One axial slice (310 of 506, counting up from the lowest) of a chest CT acquired at 120 kVp with the B30f kernel; the image is 358 mm wide and the slice is 0.75 mm thick.
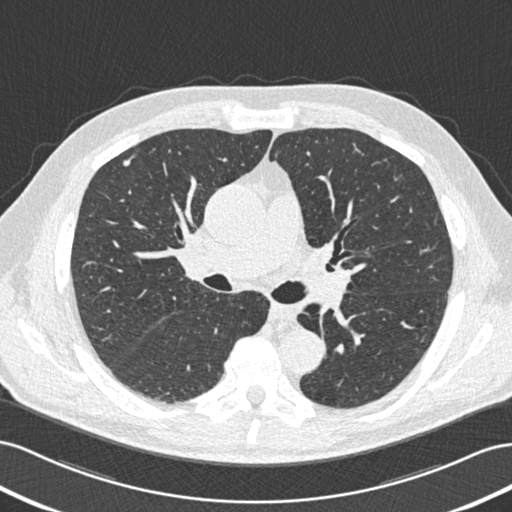
Pulmonary nodule, outlined by all four readers. Box on this slice left=123, top=156, right=134, bottom=167, the union of the readers' outlines on this slice; longest diameter on this slice 7.0 mm on average over the four outlines (5.5–9.5 mm). The readers' prevailing ratings and who disagreed, for the whole nodule: texture 5/5 (solid) from all four readers; margin 4/5 by two of four readers; the rest gave 2/5 (one), 5/5 (circumscribed) (one); sphericity 3/5 (ovoid) by two of four readers; the rest gave 4/5 (one), 5/5 (round) (one); calcification absent from all four readers; internal structure soft tissue, all four readers agreeing; subtlety split among the readers: 3/5 (two), 4/5 (two); malignancy likelihood 3/5 by two of four readers; the rest gave 1/5 (one), 2/5 (one). Scale key (1–5): texture non-solid→solid, margin indistinct→circumscribed, sphericity linear→round, subtlety extremely subtle→obvious, malignancy likelihood highly unlikely→highly suspicious of cancer. Box edges are in pixels from the top-left corner of the image.